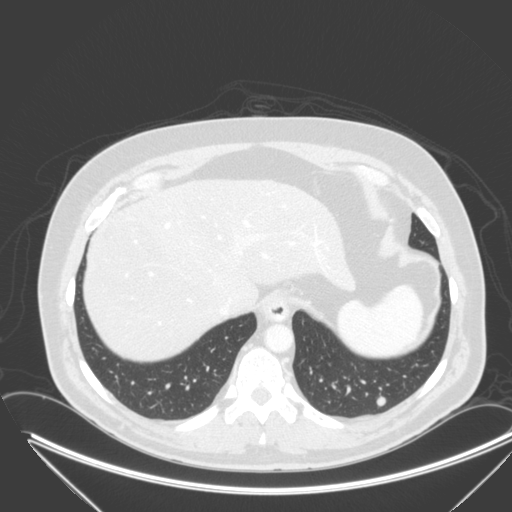
Axial chest CT slice 74 of 315 (counted from the lowest slice); tube voltage 120 kVp, convolution kernel B; slices 2.00 mm thick, image width 425 mm.
Pulmonary nodule outlined by all four readers; box left=377, top=396, right=386, bottom=407 (the union of the readers' outlines on this slice); the four outlines give a longest diameter on this slice between 9.0 and 9.7 mm. The readers' ratings, as ranges where they differ, for the whole nodule: texture 5/5 (solid), all four readers agreeing; margin from 4/5 to 5/5 (circumscribed) across the four readers; sphericity from 3/5 (ovoid) to 5/5 (round) across the four readers; calcification absent, all four readers agreeing; internal structure soft tissue from all four readers; subtlety from 4/5 to 5/5 across the four readers; malignancy likelihood from 3/5 to 4/5 across the four readers. Scale key (1–5): texture non-solid→solid, margin indistinct→circumscribed, sphericity linear→round, subtlety extremely subtle→obvious, malignancy likelihood highly unlikely→highly suspicious of cancer. Box edges are in pixels from the top-left corner of the image.